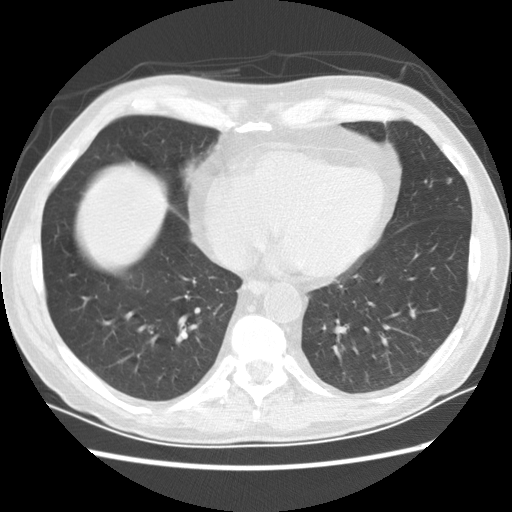
Slice 50/154 of a chest CT, counting up from the lowest; image width 350 mm, slice thickness 2.50 mm. Pulmonary nodule, outlined by three of the four readers. Box on this slice left=445, top=177, right=452, bottom=184, the union of the readers' outlines on this slice; longest diameter on this slice 5.2–5.3 mm across the three outlines. The readers' ratings, as ranges where they differ, for the whole nodule: texture from 2/5 to 5/5 (solid) across the three readers; margin from 3/5 to 5/5 (circumscribed) across the three readers; sphericity from 4/5 to 5/5 (round) across the three readers; calcification absent from all three readers; internal structure soft tissue, all three readers agreeing; subtlety rated between 2 and 4 out of 5 by the three readers; malignancy likelihood 1–2/5 (the readers disagree). Scale key (1–5): texture non-solid→solid, margin indistinct→circumscribed, sphericity linear→round, subtlety extremely subtle→obvious, malignancy likelihood highly unlikely→highly suspicious of cancer. Box edges are in pixels from the top-left corner of the image.
Scan settings: 120 kVp, STANDARD reconstruction kernel.